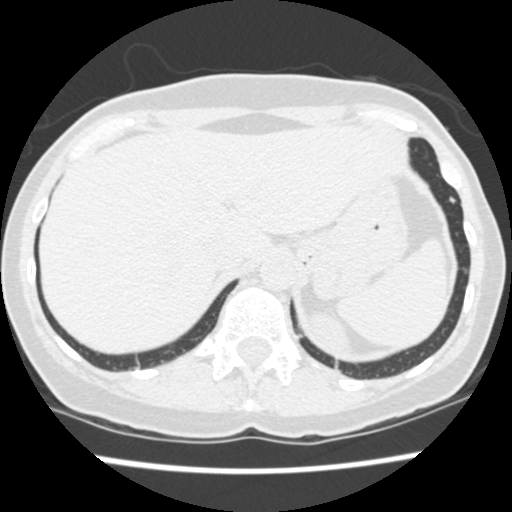
One axial slice (59 of 471, counting up from the lowest) of a chest CT acquired at 120 kVp with the STANDARD kernel; the image is 300 mm wide and the slice is 1.25 mm thick.
Pulmonary nodule, outlined by all four readers. Box on this slice left=449, top=193, right=458, bottom=206, the union of the readers' outlines on this slice; longest diameter on this slice 5.6 mm on average over the four outlines (4.6–8.4 mm). Ratings, by the readers' most common answer with dissent counted, for the whole nodule: texture 5/5 (solid) from all four readers; most readers (three of four) put margin at 4/5, others 5/5 (circumscribed) (one); most readers (three of four) put sphericity at 3/5 (ovoid), others 5/5 (round) (one); calcification absent from all four readers; internal structure soft tissue, all four readers agreeing; most readers (three of four) put subtlety at 3/5, others 4/5 (one); malignancy likelihood 3/5 by two of four readers; the rest gave 2/5 (one), 4/5 (one). Scale key (1–5): texture non-solid→solid, margin indistinct→circumscribed, sphericity linear→round, subtlety extremely subtle→obvious, malignancy likelihood highly unlikely→highly suspicious of cancer. Box edges are in pixels from the top-left corner of the image.